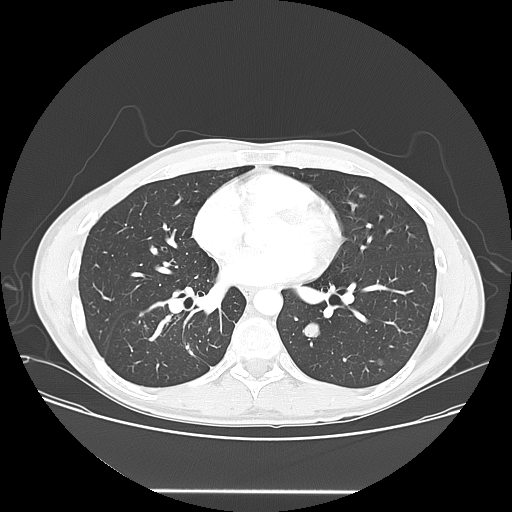
Axial slice 75 of 150 of a chest CT (slice 1 is the lowest), reconstructed with the LUNG kernel at 120 kVp; 2.50 mm slice thickness and 400 mm image width.
Two pulmonary nodules are outlined on this slice; from the image's left to its right: (1) Pulmonary nodule at left=302, top=323, right=320, bottom=338 (box = the union of the readers' outlines on this slice), outlined by all four readers; longest diameter on this slice 14.1 mm on average over the four outlines (13.0–14.7 mm). Ratings, by the readers' most common answer with dissent counted, for the whole nodule: texture 5/5 (solid) by three of four readers; the rest gave 4/5 (one); margin split among the readers: 4/5 (two), 5/5 (circumscribed) (two); sphericity 4/5 by two of four readers; the rest gave 3/5 (ovoid) (one), 5/5 (round) (one); calcification absent from all four readers; internal structure soft tissue, all four readers agreeing; subtlety 5/5 by three of four readers; the rest gave 3/5 (one); malignancy likelihood split among the readers: 2/5 (one), 3/5 (one), 4/5 (one), 5/5 (one). (2) Pulmonary nodule, outlined by all four readers, three of them on this slice. Box on this slice left=377, top=358, right=384, bottom=366, the union of the readers' outlines on this slice; median longest diameter on this slice 6.1 mm (readers' outlines 5.6–7.2 mm). Median ratings and the readers' spread, for the whole nodule: texture 5/5 (solid) from all four readers; margin 5/5 (circumscribed) from all four readers; median sphericity 5/5 (round) (readers ranged 4/5 to 5/5 (round)); calcification: absent (three), solid calcification (one); internal structure soft tissue from all four readers; median subtlety 5/5 (readers ranged 4–5); median malignancy likelihood 3/5 (readers ranged 1–4). Scale key (1–5): texture non-solid→solid, margin indistinct→circumscribed, sphericity linear→round, subtlety extremely subtle→obvious, malignancy likelihood highly unlikely→highly suspicious of cancer. Box edges are in pixels from the top-left corner of the image.